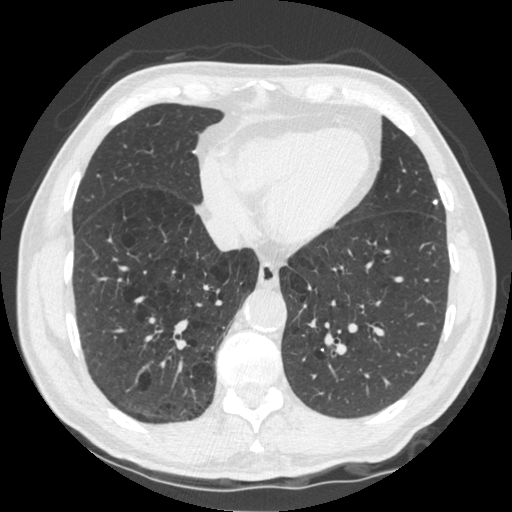
Slice 165/535 of a chest CT, counting up from the lowest; image width 340 mm, slice thickness 1.25 mm. Pulmonary nodule outlined by three of the four readers; box left=433, top=199, right=438, bottom=205 (the union of the readers' outlines on this slice); longest diameter on this slice 3.5 mm on average over the three outlines (2.8–4.3 mm). Ratings, by the readers' most common answer with dissent counted, for the whole nodule: texture 5/5 (solid), all three readers agreeing; margin 5/5 (circumscribed), all three readers agreeing; sphericity 5/5 (round) from all three readers; calcification solid calcification, all three readers agreeing; internal structure soft tissue, all three readers agreeing; subtlety 5/5 from all three readers; malignancy likelihood 1/5, all three readers agreeing. Scale key (1–5): texture non-solid→solid, margin indistinct→circumscribed, sphericity linear→round, subtlety extremely subtle→obvious, malignancy likelihood highly unlikely→highly suspicious of cancer. Box edges are in pixels from the top-left corner of the image.
Acquired at 120 kVp and reconstructed with the STANDARD kernel.